Chest CT, axial plane, 120 kVp, kernel BONE. Slice 82/264 from the bottom of the scan; thickness 1.25 mm; image width 360 mm.
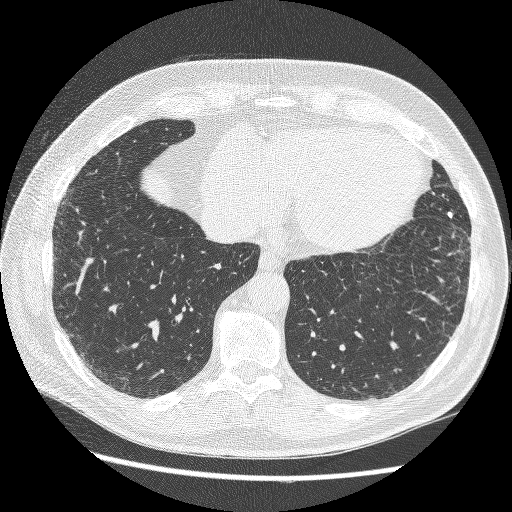
Pulmonary nodule, outlined by all four readers. Box on this slice left=448, top=212, right=453, bottom=218, the union of the readers' outlines on this slice; median longest diameter on this slice 5.1 mm (readers' outlines 5.1 mm). Median ratings and the readers' spread, for the whole nodule: texture 5/5 (solid), all four readers agreeing; margin 5/5 (circumscribed), all four readers agreeing; median sphericity 3.5/5 (readers ranged 3/5 (ovoid) to 5/5 (round)); calcification solid calcification from all four readers; internal structure soft tissue, all four readers agreeing; median subtlety 3.5/5 (readers ranged 1–4); malignancy likelihood 1/5, all four readers agreeing. Scale key (1–5): texture non-solid→solid, margin indistinct→circumscribed, sphericity linear→round, subtlety extremely subtle→obvious, malignancy likelihood highly unlikely→highly suspicious of cancer. Box edges are in pixels from the top-left corner of the image.